Axial chest CT slice 160 of 246 (counted from the lowest slice); tube voltage 120 kVp, convolution kernel BONE; slices 1.25 mm thick, image width 316 mm.
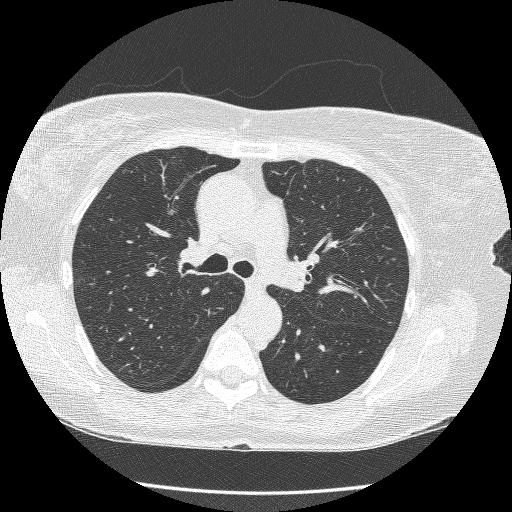
None of the four readers outlined a nodule of 3 mm or more on this slice.